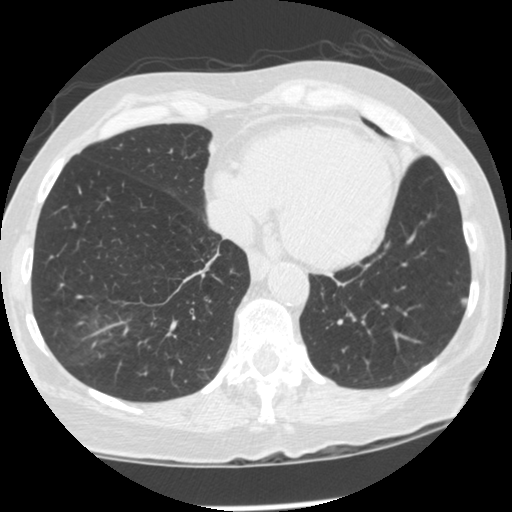
Axial slice 114 of 474 of a chest CT (slice 1 is the lowest), reconstructed with the STANDARD kernel at 120 kVp; 1.25 mm slice thickness and 320 mm image width.
Pulmonary nodule at left=460, top=297, right=467, bottom=306 (box = the union of the readers' outlines on this slice), outlined by three of the four readers; longest diameter on this slice 5.8 mm on average over the three outlines (5.4–6.2 mm). The readers' prevailing ratings and who disagreed, for the whole nodule: most readers (two of three) put texture at 4/5, others 5/5 (solid) (one); margin split among the readers: 3/5 (one), 4/5 (one), 5/5 (circumscribed) (one); sphericity split among the readers: 2/5 (one), 3/5 (ovoid) (one), 4/5 (one); calcification absent from all three readers; internal structure soft tissue, all three readers agreeing; subtlety split among the readers: 3/5 (one), 4/5 (one), 5/5 (one); malignancy likelihood 2/5 by two of three readers; the rest gave 3/5 (one). Scale key (1–5): texture non-solid→solid, margin indistinct→circumscribed, sphericity linear→round, subtlety extremely subtle→obvious, malignancy likelihood highly unlikely→highly suspicious of cancer. Box edges are in pixels from the top-left corner of the image.